Chest CT, axial plane, 120 kVp, kernel STANDARD. Slice 88/133 from the bottom of the scan; thickness 2.50 mm; image width 340 mm.
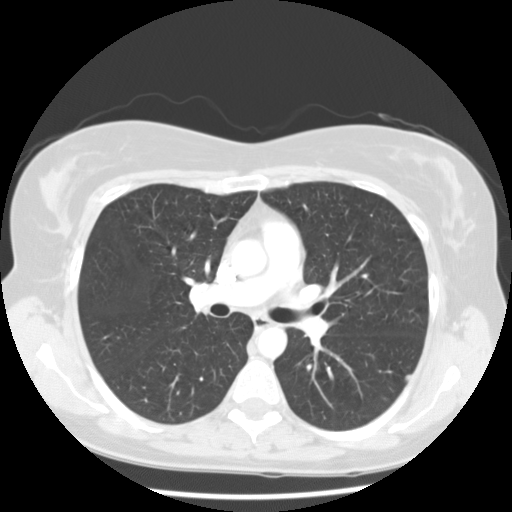
Pulmonary nodule at left=406, top=374, right=412, bottom=381 (box = that reader's outline on this slice), outlined by one of the four readers; longest diameter on this slice 6.1 mm. That reader's ratings, for the whole nodule: texture 5/5 (solid); margin 5/5 (circumscribed); sphericity 3/5 (ovoid); calcification absent; internal structure soft tissue; subtlety 3/5; malignancy likelihood 2/5. Scale key (1–5): texture non-solid→solid, margin indistinct→circumscribed, sphericity linear→round, subtlety extremely subtle→obvious, malignancy likelihood highly unlikely→highly suspicious of cancer. Box edges are in pixels from the top-left corner of the image.